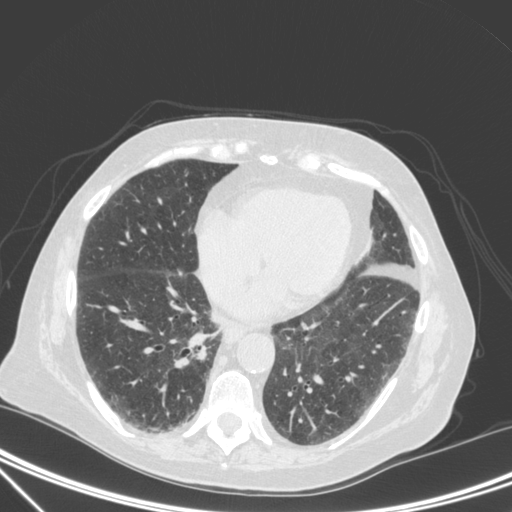
Axial slice 112 of 350 of a chest CT (slice 1 is the lowest), reconstructed with the C kernel at 120 kVp; 1.50 mm slice thickness and 371 mm image width.
Pulmonary nodule, outlined by one of the four readers. Box on this slice left=198, top=348, right=206, bottom=359, that reader's outline on this slice; longest diameter on this slice 9.4 mm. That reader's ratings, for the whole nodule: texture 5/5 (solid); margin 3/5; sphericity 3/5 (ovoid); calcification absent; internal structure soft tissue; subtlety 5/5; malignancy likelihood 4/5. Scale key (1–5): texture non-solid→solid, margin indistinct→circumscribed, sphericity linear→round, subtlety extremely subtle→obvious, malignancy likelihood highly unlikely→highly suspicious of cancer. Box edges are in pixels from the top-left corner of the image.